One axial slice (151 of 295, counting up from the lowest) of a chest CT acquired at 120 kVp with the D kernel; the image is 349 mm wide and the slice is 2.00 mm thick.
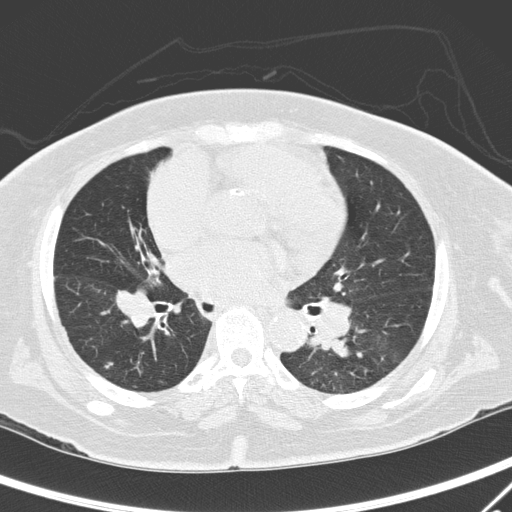
Pulmonary nodule outlined by one of the four readers; box left=101, top=362, right=114, bottom=370 (that reader's outline on this slice); longest diameter on this slice 10.1 mm. Ratings by that reader, for the whole nodule: texture 4/5; margin 1/5 (indistinct); sphericity 3/5 (ovoid); calcification absent; internal structure soft tissue; subtlety 5/5; malignancy likelihood 5/5. Scale key (1–5): texture non-solid→solid, margin indistinct→circumscribed, sphericity linear→round, subtlety extremely subtle→obvious, malignancy likelihood highly unlikely→highly suspicious of cancer. Box edges are in pixels from the top-left corner of the image.